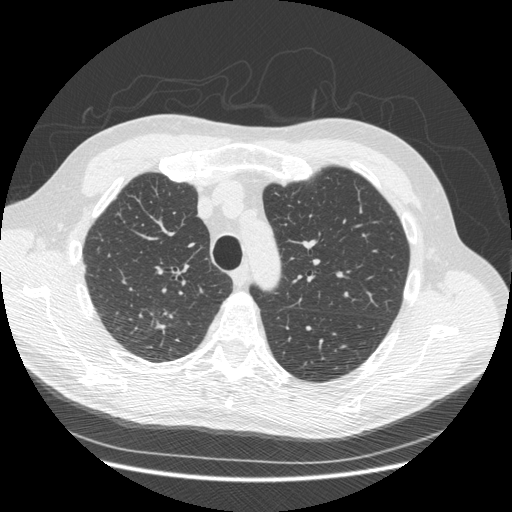
Chest CT, axial plane, 120 kVp, kernel STANDARD. Slice 368/493 from the bottom of the scan; thickness 1.25 mm; image width 380 mm.
Pulmonary nodule at left=156, top=321, right=166, bottom=328 (box = the one reader's outline on this slice), outlined by three of the four readers, one of them on this slice; longest diameter on this slice 8.7 mm. Ratings across the readers, for the whole nodule: texture from 4/5 to 5/5 (solid) across the three readers; margin 3/5 from all three readers; sphericity from 2/5 to 4/5 across the three readers; calcification absent, all three readers agreeing; internal structure soft tissue, all three readers agreeing; subtlety 2–5/5 (the readers disagree); malignancy likelihood from 2/5 to 4/5 across the three readers. Scale key (1–5): texture non-solid→solid, margin indistinct→circumscribed, sphericity linear→round, subtlety extremely subtle→obvious, malignancy likelihood highly unlikely→highly suspicious of cancer. Box edges are in pixels from the top-left corner of the image.